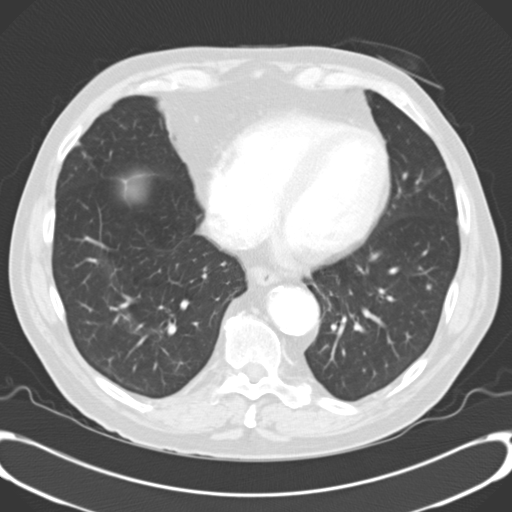
One axial slice (102 of 246, counting up from the lowest) of a chest CT acquired at 120 kVp with the B30f kernel; the image is 379 mm wide and the slice is 3.00 mm thick.
Pulmonary nodule at left=426, top=284, right=431, bottom=290 (box = the union of the readers' outlines on this slice), outlined by two of the four readers; the two outlines give a longest diameter on this slice between 4.3 and 5.0 mm. The readers' ratings, as ranges where they differ, for the whole nodule: texture 5/5 (solid), both readers agreeing; margin from 4/5 to 5/5 (circumscribed) across the two readers; sphericity from 4/5 to 5/5 (round) across the two readers; calcification absent from both readers; internal structure soft tissue, both readers agreeing; subtlety rated between 2 and 3 out of 5 by the two readers; malignancy likelihood 2–3/5 (the readers disagree). Scale key (1–5): texture non-solid→solid, margin indistinct→circumscribed, sphericity linear→round, subtlety extremely subtle→obvious, malignancy likelihood highly unlikely→highly suspicious of cancer. Box edges are in pixels from the top-left corner of the image.